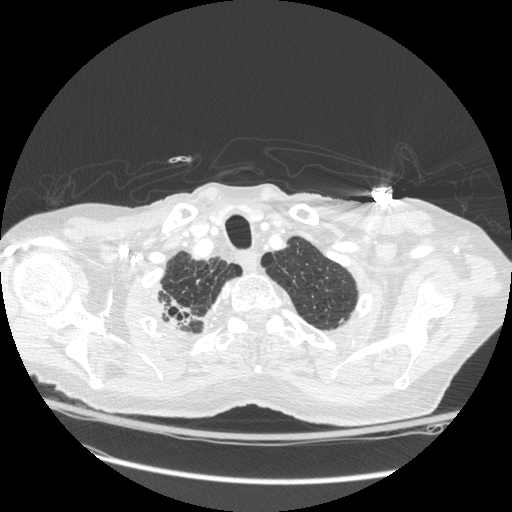
This is axial slice 246 of 272 (slice 1 is the lowest) of a chest CT; the image is 380 mm wide and the slice is 1.25 mm thick. Pulmonary nodule, outlined by all four readers, one of them on this slice. Box on this slice left=158, top=288, right=206, bottom=329, the one reader's outline on this slice; longest diameter on this slice 40.1 mm. Ratings, by the readers' most common answer with dissent counted, for the whole nodule: texture 5/5 (solid), all four readers agreeing; margin 3/5 by three of four readers; the rest gave 5/5 (circumscribed) (one); most readers (three of four) put sphericity at 3/5 (ovoid), others 4/5 (one); calcification absent from all four readers; internal structure soft tissue, all four readers agreeing; subtlety 5/5, all four readers agreeing; most readers (three of four) put malignancy likelihood at 5/5, others 4/5 (one). Scale key (1–5): texture non-solid→solid, margin indistinct→circumscribed, sphericity linear→round, subtlety extremely subtle→obvious, malignancy likelihood highly unlikely→highly suspicious of cancer. Box edges are in pixels from the top-left corner of the image.
Tube voltage 120 kVp; convolution kernel STANDARD.